Axial slice 396 of 733 of a chest CT (slice 1 is the lowest), reconstructed with the B50f kernel at 120 kVp; 0.60 mm slice thickness and 326 mm image width.
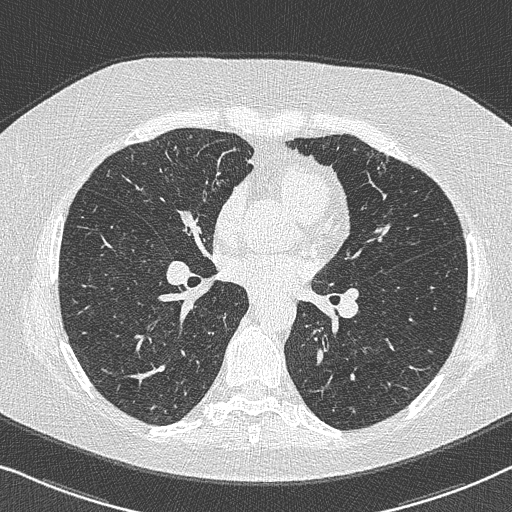
No nodule of 3 mm or larger was outlined by any of the four readers on this slice.